Chest CT, axial plane, 120 kVp, kernel LUNG. Slice 141/238 from the bottom of the scan; thickness 1.25 mm; image width 380 mm.
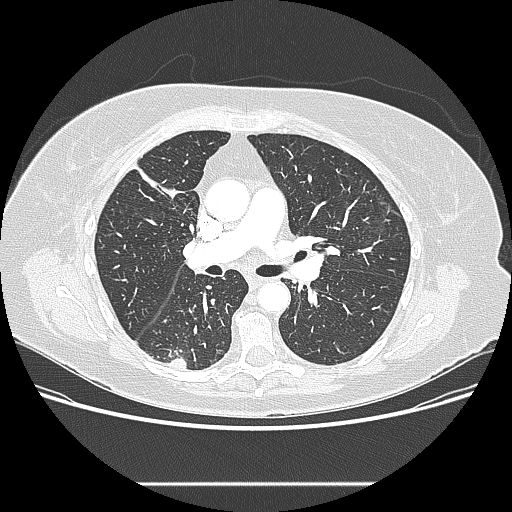
Pulmonary nodule, outlined by all four readers. Box on this slice left=170, top=358, right=187, bottom=370, the union of the readers' outlines on this slice; median longest diameter on this slice 12.4 mm (readers' outlines 11.7–13.4 mm). Ratings, median across the readers with their spread, for the whole nodule: texture 5/5 (solid) from all four readers; margin 5/5 (circumscribed) at the median of four readers, spread 4/5 to 5/5 (circumscribed); sphericity 5/5 (round) at the median of four readers, spread 3/5 (ovoid) to 5/5 (round); calcification absent from all four readers; internal structure soft tissue, all four readers agreeing; subtlety 4.5/5 at the median of four readers, spread 3–5; malignancy likelihood 3/5 at the median of four readers, spread 2–4. Scale key (1–5): texture non-solid→solid, margin indistinct→circumscribed, sphericity linear→round, subtlety extremely subtle→obvious, malignancy likelihood highly unlikely→highly suspicious of cancer. Box edges are in pixels from the top-left corner of the image.